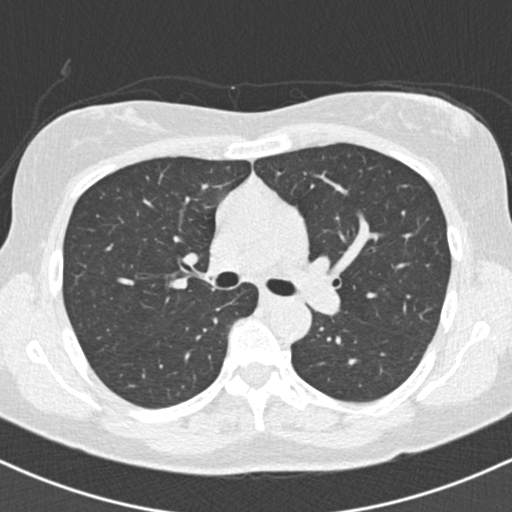
Slice 116/182 of a chest CT, counting up from the lowest; image width 320 mm, slice thickness 2.00 mm. No nodule of 3 mm or larger was outlined by any of the four readers on this slice.
Scan settings: 120 kVp, B30f reconstruction kernel.